Axial slice 144 of 321 of a chest CT (slice 1 is the lowest), reconstructed with the D kernel at 120 kVp; 2.00 mm slice thickness and 285 mm image width.
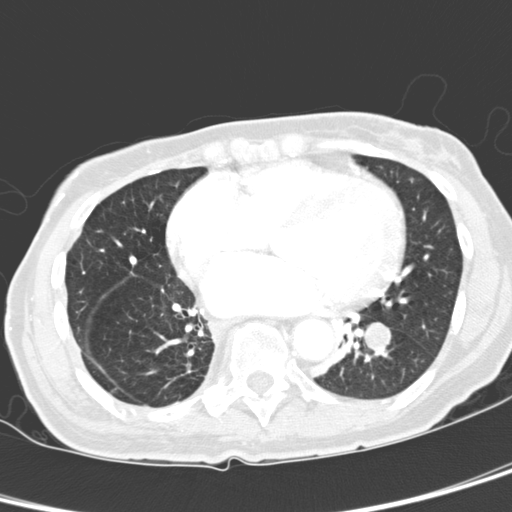
Pulmonary nodule at left=365, top=323, right=391, bottom=357 (box = the union of the readers' outlines on this slice), outlined by all four readers; median longest diameter on this slice 16.4 mm (readers' outlines 15.9–19.6 mm). Ratings, median across the readers with their spread, for the whole nodule: median texture 4.5/5 (readers ranged 4/5 to 5/5 (solid)); median margin 4.5/5 (readers ranged 3/5 to 5/5 (circumscribed)); median sphericity 5/5 (round) (readers ranged 4/5 to 5/5 (round)); calcification absent from all four readers; internal structure soft tissue from all four readers; median subtlety 5/5 (readers ranged 4–5); median malignancy likelihood 4/5 (readers ranged 2–5). Scale key (1–5): texture non-solid→solid, margin indistinct→circumscribed, sphericity linear→round, subtlety extremely subtle→obvious, malignancy likelihood highly unlikely→highly suspicious of cancer. Box edges are in pixels from the top-left corner of the image.